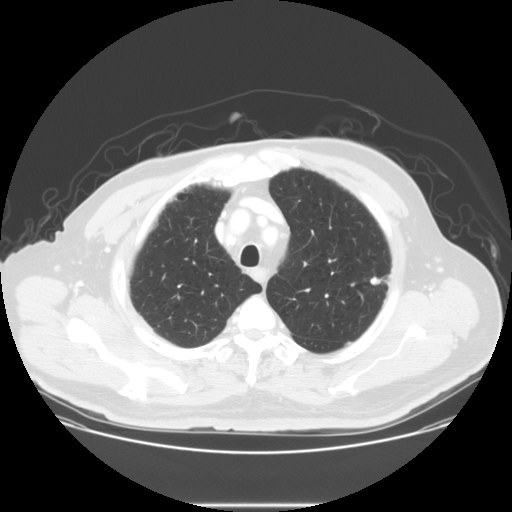
This is axial slice 115 of 133 (slice 1 is the lowest) of a chest CT; the image is 400 mm wide and the slice is 2.50 mm thick. Pulmonary nodule, outlined by all four readers. Box on this slice left=369, top=277, right=380, bottom=285, the union of the readers' outlines on this slice; longest diameter on this slice 8.6 mm on average over the four outlines (8.2–8.9 mm). The readers' prevailing ratings and who disagreed, for the whole nodule: texture 5/5 (solid) from all four readers; margin split among the readers: 4/5 (two), 5/5 (circumscribed) (two); most readers (three of four) put sphericity at 4/5, others 5/5 (round) (one); calcification solid calcification by three of four readers, central calcification (one); internal structure soft tissue, all four readers agreeing; most readers (three of four) put subtlety at 5/5, others 4/5 (one); malignancy likelihood 1/5 from all four readers. Scale key (1–5): texture non-solid→solid, margin indistinct→circumscribed, sphericity linear→round, subtlety extremely subtle→obvious, malignancy likelihood highly unlikely→highly suspicious of cancer. Box edges are in pixels from the top-left corner of the image.
Acquired at 140 kVp and reconstructed with the STANDARD kernel.